Axial chest CT slice 325 of 489 (counted from the lowest slice); tube voltage 120 kVp, convolution kernel B30f; slices 0.75 mm thick, image width 290 mm.
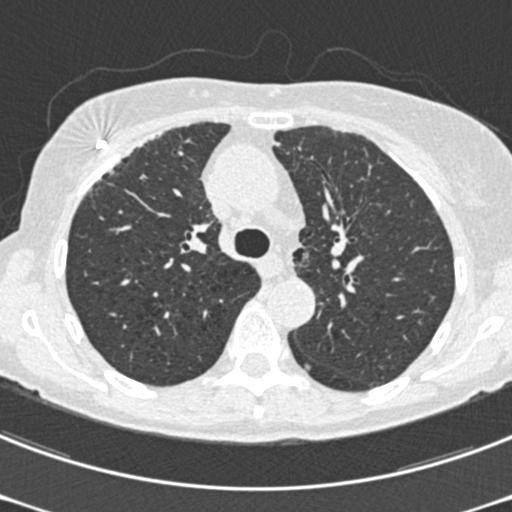
Pulmonary nodule at left=303, top=362, right=312, bottom=372 (box = the union of the readers' outlines on this slice), outlined by two of the four readers; longest diameter on this slice 5.5 mm on average over the two outlines (4.4–6.6 mm). Ratings, by the readers' most common answer with dissent counted, for the whole nodule: texture split among the readers: 4/5 (one), 5/5 (solid) (one); margin split among the readers: 3/5 (one), 4/5 (one); sphericity split among the readers: 3/5 (ovoid) (one), 5/5 (round) (one); calcification absent from both readers; internal structure soft tissue, both readers agreeing; subtlety split among the readers: 3/5 (one), 5/5 (one); malignancy likelihood split among the readers: 2/5 (one), 3/5 (one). Scale key (1–5): texture non-solid→solid, margin indistinct→circumscribed, sphericity linear→round, subtlety extremely subtle→obvious, malignancy likelihood highly unlikely→highly suspicious of cancer. Box edges are in pixels from the top-left corner of the image.